One axial slice (49 of 253, counting up from the lowest) of a chest CT acquired at 120 kVp with the STANDARD kernel; the image is 380 mm wide and the slice is 1.25 mm thick.
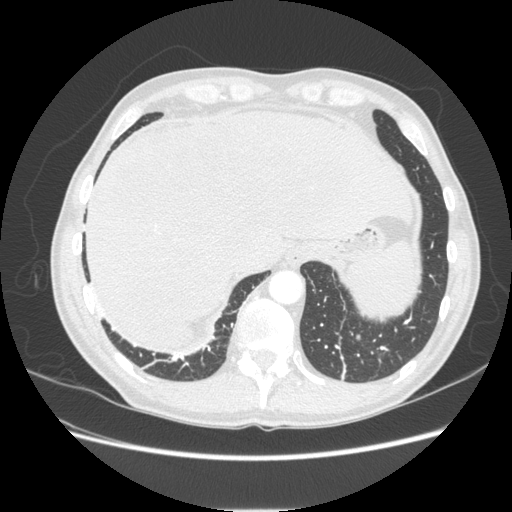
Pulmonary nodule, outlined by all four readers. Box on this slice left=355, top=334, right=361, bottom=341, the union of the readers' outlines on this slice; longest diameter on this slice 5.3 mm on average over the four outlines (4.3–6.0 mm). Ratings, by the readers' most common answer with dissent counted, for the whole nodule: texture 5/5 (solid), all four readers agreeing; margin 5/5 (circumscribed) from all four readers; most readers (three of four) put sphericity at 5/5 (round), others 4/5 (one); calcification absent from all four readers; internal structure soft tissue from all four readers; subtlety 3/5 by two of four readers; the rest gave 2/5 (one), 4/5 (one); malignancy likelihood 2/5 by two of four readers; the rest gave 3/5 (one), 4/5 (one). Scale key (1–5): texture non-solid→solid, margin indistinct→circumscribed, sphericity linear→round, subtlety extremely subtle→obvious, malignancy likelihood highly unlikely→highly suspicious of cancer. Box edges are in pixels from the top-left corner of the image.